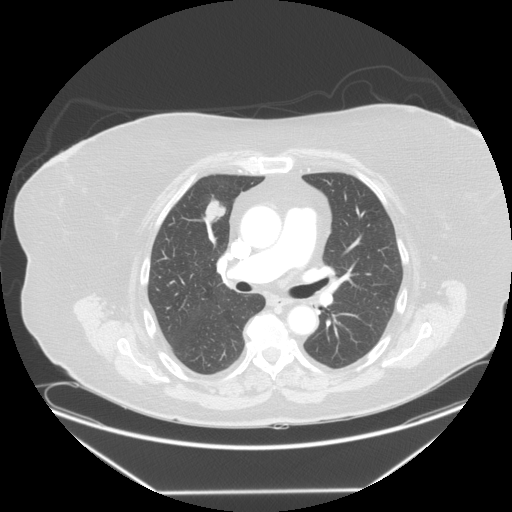
Chest CT, axial plane, 120 kVp, kernel STANDARD. Slice 85/139 from the bottom of the scan; thickness 2.50 mm; image width 460 mm.
Pulmonary nodule at left=203, top=197, right=226, bottom=225 (box = the union of the readers' outlines on this slice), outlined by three of the four readers; longest diameter on this slice 23.2 mm on average over the three outlines (21.0–25.4 mm). Ratings, by the readers' most common answer with dissent counted, for the whole nodule: texture 5/5 (solid), all three readers agreeing; most readers (two of three) put margin at 5/5 (circumscribed), others 4/5 (one); sphericity split among the readers: 3/5 (ovoid) (one), 4/5 (one), 5/5 (round) (one); calcification absent, all three readers agreeing; internal structure soft tissue from all three readers; subtlety 5/5, all three readers agreeing; malignancy likelihood 3/5 by two of three readers; the rest gave 5/5 (one). Scale key (1–5): texture non-solid→solid, margin indistinct→circumscribed, sphericity linear→round, subtlety extremely subtle→obvious, malignancy likelihood highly unlikely→highly suspicious of cancer. Box edges are in pixels from the top-left corner of the image.